Chest CT, axial plane, 120 kVp, kernel LUNG. Slice 56/133 from the bottom of the scan; thickness 2.50 mm; image width 420 mm.
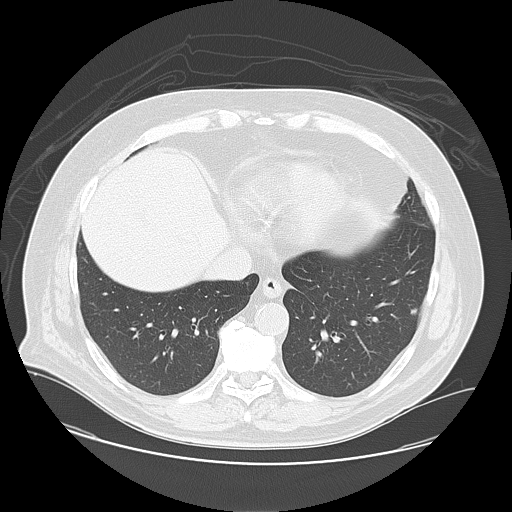
Pulmonary nodule at left=410, top=307, right=418, bottom=316 (box = the union of the readers' outlines on this slice), outlined by two of the four readers; median longest diameter on this slice 7.9 mm (readers' outlines 7.7–8.1 mm). Median ratings and the readers' spread, for the whole nodule: median texture 4/5 (readers ranged 3/5 (part-solid) to 5/5 (solid)); median margin 2/5 (readers ranged 1/5 (indistinct) to 3/5); sphericity 3.5/5 at the median of two readers, spread 3/5 (ovoid) to 4/5; calcification absent from both readers; internal structure soft tissue from both readers; median subtlety 3.5/5 (readers ranged 2–5); median malignancy likelihood 2.5/5 (readers ranged 2–3). Scale key (1–5): texture non-solid→solid, margin indistinct→circumscribed, sphericity linear→round, subtlety extremely subtle→obvious, malignancy likelihood highly unlikely→highly suspicious of cancer. Box edges are in pixels from the top-left corner of the image.